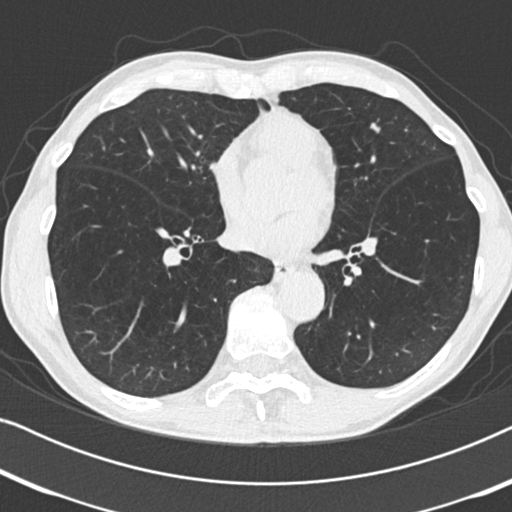
Axial chest CT slice 110 of 225 (counted from the lowest slice); tube voltage 120 kVp, convolution kernel B30f; slices 2.00 mm thick, image width 330 mm.
Pulmonary nodule, outlined by one of the four readers. Box on this slice left=370, top=123, right=380, bottom=133, that reader's outline on this slice; longest diameter on this slice 7.9 mm. Ratings by that reader, for the whole nodule: texture 5/5 (solid); margin 4/5; sphericity 3/5 (ovoid); calcification absent; internal structure soft tissue; subtlety 2/5; malignancy likelihood 2/5. Scale key (1–5): texture non-solid→solid, margin indistinct→circumscribed, sphericity linear→round, subtlety extremely subtle→obvious, malignancy likelihood highly unlikely→highly suspicious of cancer. Box edges are in pixels from the top-left corner of the image.